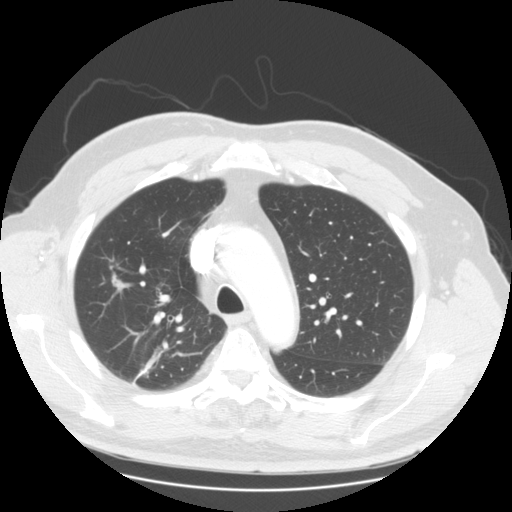
Chest CT, axial plane, 120 kVp, kernel STANDARD. Slice 111/145 from the bottom of the scan; thickness 2.50 mm; image width 400 mm.
Pulmonary nodule outlined four times (the source holds one more outline, not used); box left=110, top=272, right=125, bottom=288 (the union of the readers' outlines on this slice); median longest diameter on this slice 11.3 mm (readers' outlines 9.9–14.5 mm). Ratings, median across the readers with their spread, for the whole nodule: texture 4.5/5 at the median of four readers, spread 4/5 to 5/5 (solid); margin 4/5 at the median of four readers, spread 3/5 to 4/5; median sphericity 3/5 (ovoid) (readers ranged 2/5 to 3/5 (ovoid)); calcification absent from all four readers; internal structure soft tissue, all four readers agreeing; subtlety 5/5, all four readers agreeing; malignancy likelihood 3.5/5 at the median of four readers, spread 2–5. Scale key (1–5): texture non-solid→solid, margin indistinct→circumscribed, sphericity linear→round, subtlety extremely subtle→obvious, malignancy likelihood highly unlikely→highly suspicious of cancer. Box edges are in pixels from the top-left corner of the image.